Axial slice 184 of 260 of a chest CT (slice 1 is the lowest), reconstructed with the BONE kernel at 120 kVp; 1.25 mm slice thickness and 315 mm image width.
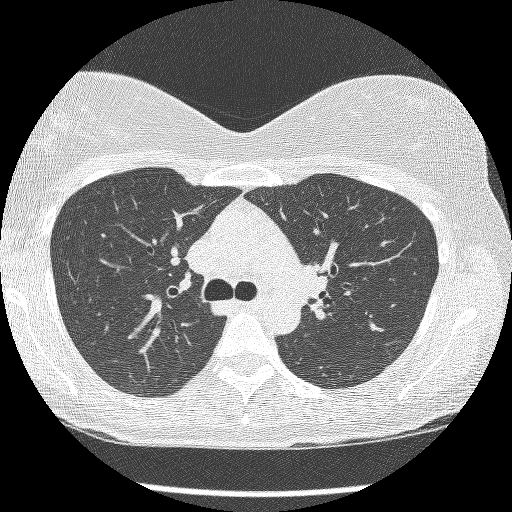
The readers outlined no nodule of 3 mm or more on this slice.